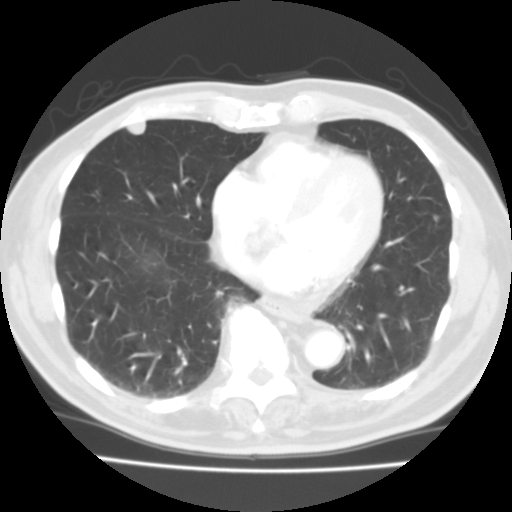
Axial chest CT slice 59 of 119 (counted from the lowest slice); 3.00 mm thick, image width 311 mm. Pulmonary nodule outlined by all four readers; box left=126, top=121, right=146, bottom=135 (the union of the readers' outlines on this slice); longest diameter on this slice 12.2 mm on average over the four outlines (11.5–13.3 mm). The readers' prevailing ratings and who disagreed, for the whole nodule: texture 5/5 (solid), all four readers agreeing; margin 5/5 (circumscribed) from all four readers; sphericity 4/5 by two of four readers; the rest gave 2/5 (one), 3/5 (ovoid) (one); calcification absent from all four readers; internal structure soft tissue, all four readers agreeing; subtlety 5/5 from all four readers; malignancy likelihood 4/5 by two of four readers; the rest gave 2/5 (one), 3/5 (one). Scale key (1–5): texture non-solid→solid, margin indistinct→circumscribed, sphericity linear→round, subtlety extremely subtle→obvious, malignancy likelihood highly unlikely→highly suspicious of cancer. Box edges are in pixels from the top-left corner of the image.
Tube voltage 135 kVp; convolution kernel FC01.